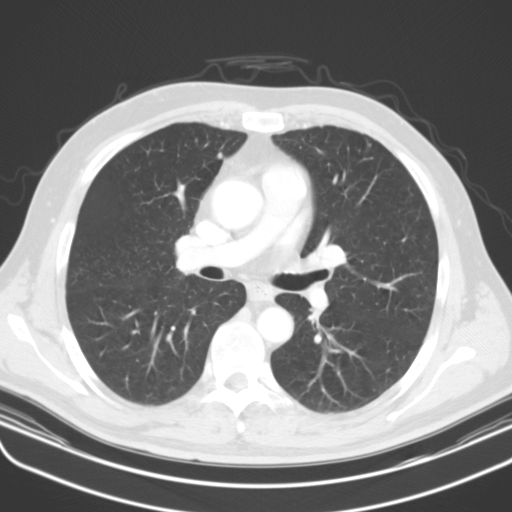
Axial slice 91 of 134 of a chest CT (slice 1 is the lowest), reconstructed with the B31s kernel at 130 kVp; 3.00 mm slice thickness and 366 mm image width.
Pulmonary nodule outlined by one of the four readers; box left=217, top=152, right=223, bottom=158 (that reader's outline on this slice); longest diameter on this slice 5.6 mm. Ratings by that reader, for the whole nodule: texture 4/5; margin 3/5; sphericity 3/5 (ovoid); calcification absent; internal structure soft tissue; subtlety 3/5; malignancy likelihood 2/5. Scale key (1–5): texture non-solid→solid, margin indistinct→circumscribed, sphericity linear→round, subtlety extremely subtle→obvious, malignancy likelihood highly unlikely→highly suspicious of cancer. Box edges are in pixels from the top-left corner of the image.